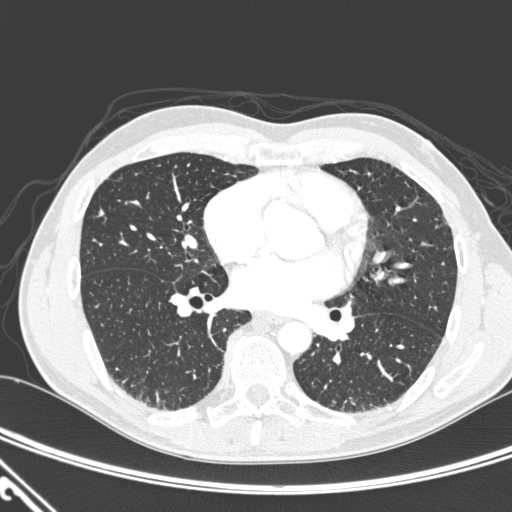
Axial slice 134 of 276 of a chest CT (slice 1 is the lowest), reconstructed with the D kernel at 120 kVp; 1.00 mm slice thickness and 327 mm image width.
Pulmonary nodule, outlined by all four readers. Box on this slice left=98, top=209, right=105, bottom=217, the union of the readers' outlines on this slice; longest diameter on this slice 4.6 mm on average over the four outlines (3.7–5.5 mm). The readers' prevailing ratings and who disagreed, for the whole nodule: texture 5/5 (solid) by three of four readers; the rest gave 4/5 (one); margin 5/5 (circumscribed) by two of four readers; the rest gave 3/5 (one), 4/5 (one); sphericity 4/5 by three of four readers; the rest gave 5/5 (round) (one); calcification absent by three of four readers, solid calcification (one); internal structure soft tissue, all four readers agreeing; subtlety 5/5 by two of four readers; the rest gave 3/5 (one), 4/5 (one); malignancy likelihood 2/5 by two of four readers; the rest gave 1/5 (one), 3/5 (one). Scale key (1–5): texture non-solid→solid, margin indistinct→circumscribed, sphericity linear→round, subtlety extremely subtle→obvious, malignancy likelihood highly unlikely→highly suspicious of cancer. Box edges are in pixels from the top-left corner of the image.